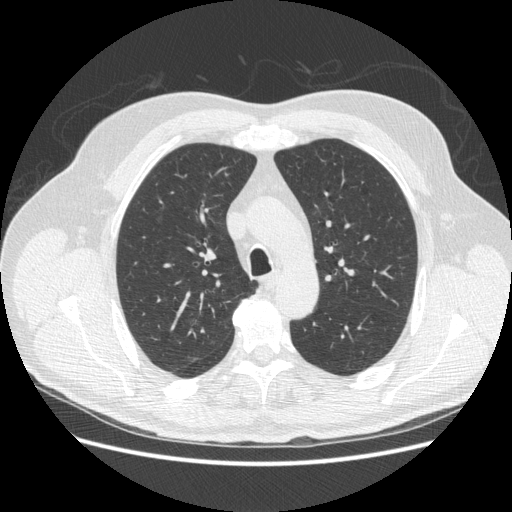
Axial slice 360 of 503 of a chest CT (slice 1 is the lowest), reconstructed with the STANDARD kernel at 120 kVp; 1.25 mm slice thickness and 380 mm image width.
Pulmonary nodule outlined by all four readers; box left=154, top=215, right=162, bottom=225 (the union of the readers' outlines on this slice); the four outlines give a longest diameter on this slice between 4.0 and 8.5 mm. Ratings across the readers, for the whole nodule: texture from 1/5 (non-solid) to 3/5 (part-solid) across the four readers; margin from 2/5 to 5/5 (circumscribed) across the four readers; sphericity from 4/5 to 5/5 (round) across the four readers; calcification absent, all four readers agreeing; internal structure soft tissue, all four readers agreeing; subtlety 1–5/5 (the readers disagree); malignancy likelihood 2–4/5 (the readers disagree). Scale key (1–5): texture non-solid→solid, margin indistinct→circumscribed, sphericity linear→round, subtlety extremely subtle→obvious, malignancy likelihood highly unlikely→highly suspicious of cancer. Box edges are in pixels from the top-left corner of the image.